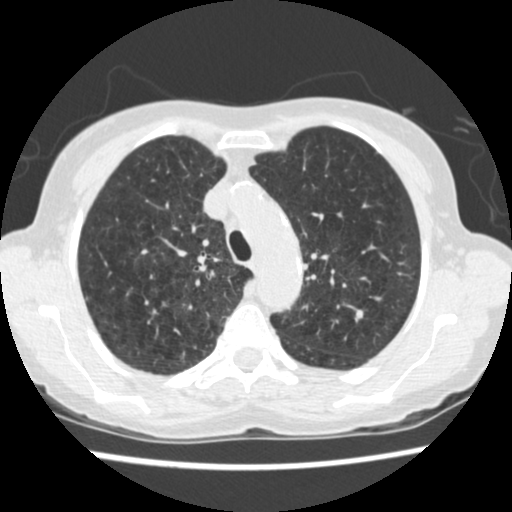
Chest CT, axial plane, 120 kVp, kernel STANDARD. Slice 402/541 from the bottom of the scan; thickness 1.25 mm; image width 300 mm.
Pulmonary nodule at left=356, top=310, right=363, bottom=319 (box = the union of the readers' outlines on this slice), outlined by two of the four readers; longest diameter on this slice 5.0–5.9 mm across the two outlines. Ratings across the readers, for the whole nodule: texture 5/5 (solid) from both readers; margin 5/5 (circumscribed), both readers agreeing; sphericity from 3/5 (ovoid) to 5/5 (round) across the two readers; calcification split among the readers: absent (one), solid calcification (one); internal structure soft tissue, both readers agreeing; subtlety from 2/5 to 5/5 across the two readers; malignancy likelihood 1–3/5 (the readers disagree). Scale key (1–5): texture non-solid→solid, margin indistinct→circumscribed, sphericity linear→round, subtlety extremely subtle→obvious, malignancy likelihood highly unlikely→highly suspicious of cancer. Box edges are in pixels from the top-left corner of the image.